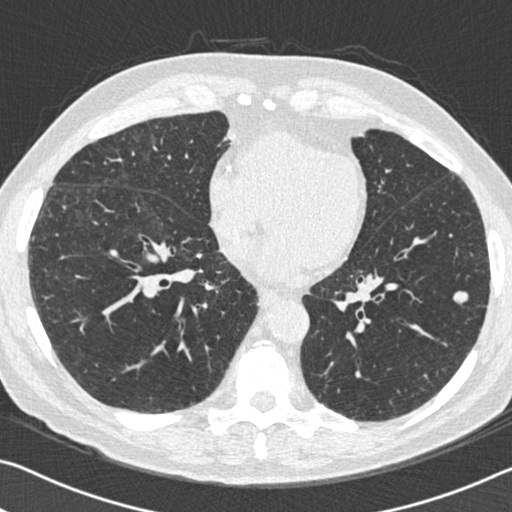
One axial slice (240 of 525, counting up from the lowest) of a chest CT acquired at 120 kVp with the B30f kernel; the image is 338 mm wide and the slice is 0.75 mm thick.
Pulmonary nodule, outlined by all four readers. Box on this slice left=453, top=291, right=469, bottom=305, the union of the readers' outlines on this slice; median longest diameter on this slice 10.9 mm (readers' outlines 9.2–11.1 mm). Ratings, median across the readers with their spread, for the whole nodule: texture 5/5 (solid) from all four readers; margin 5/5 (circumscribed) from all four readers; sphericity 4/5 at the median of four readers, spread 3/5 (ovoid) to 5/5 (round); calcification absent from all four readers; internal structure soft tissue from all four readers; subtlety 5/5 from all four readers; malignancy likelihood 4.5/5 at the median of four readers, spread 3–5. Scale key (1–5): texture non-solid→solid, margin indistinct→circumscribed, sphericity linear→round, subtlety extremely subtle→obvious, malignancy likelihood highly unlikely→highly suspicious of cancer. Box edges are in pixels from the top-left corner of the image.